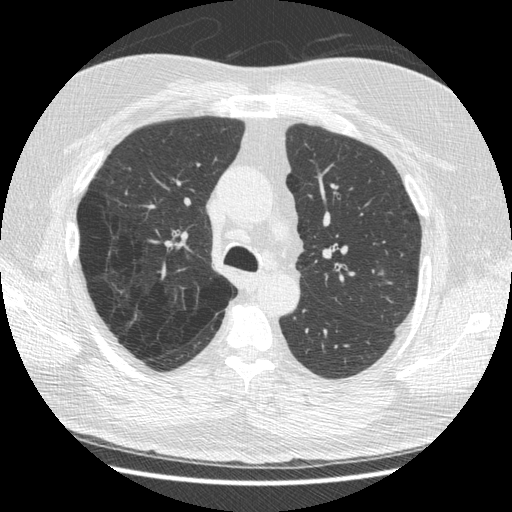
This is axial slice 319 of 487 (slice 1 is the lowest) of a chest CT; the image is 360 mm wide and the slice is 1.25 mm thick. Pulmonary nodule outlined by two of the four readers; box left=378, top=270, right=383, bottom=276 (the union of the readers' outlines on this slice); longest diameter on this slice 4.0 mm on average over the two outlines (4.0–4.1 mm). Ratings, by the readers' most common answer with dissent counted, for the whole nodule: texture split among the readers: 3/5 (part-solid) (one), 4/5 (one); margin split among the readers: 2/5 (one), 4/5 (one); sphericity 3/5 (ovoid), both readers agreeing; calcification absent, both readers agreeing; internal structure soft tissue, both readers agreeing; subtlety split among the readers: 2/5 (one), 3/5 (one); malignancy likelihood split among the readers: 3/5 (one), 4/5 (one). Scale key (1–5): texture non-solid→solid, margin indistinct→circumscribed, sphericity linear→round, subtlety extremely subtle→obvious, malignancy likelihood highly unlikely→highly suspicious of cancer. Box edges are in pixels from the top-left corner of the image.
Acquired at 120 kVp and reconstructed with the STANDARD kernel.